Chest CT, axial plane, 120 kVp, kernel B30f. Slice 455/536 from the bottom of the scan; thickness 0.75 mm; image width 336 mm.
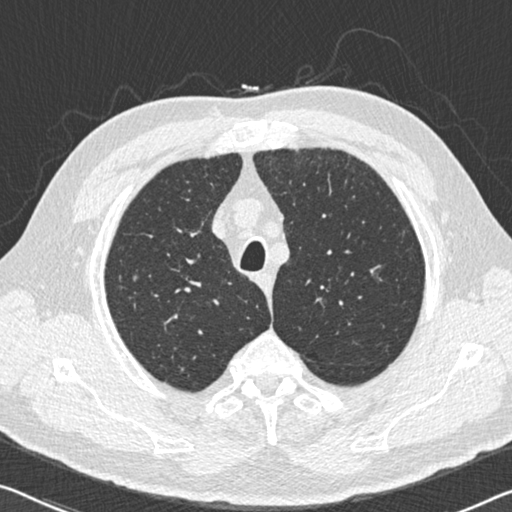
Pulmonary nodule outlined by one of the four readers; box left=402, top=230, right=405, bottom=237 (that reader's outline on this slice); longest diameter on this slice 4.8 mm. Ratings by that reader, for the whole nodule: texture 2/5; margin 3/5; sphericity 3/5 (ovoid); calcification absent; internal structure soft tissue; subtlety 3/5; malignancy likelihood 3/5. Scale key (1–5): texture non-solid→solid, margin indistinct→circumscribed, sphericity linear→round, subtlety extremely subtle→obvious, malignancy likelihood highly unlikely→highly suspicious of cancer. Box edges are in pixels from the top-left corner of the image.